Axial slice 64 of 149 of a chest CT (slice 1 is the lowest), reconstructed with the STANDARD kernel at 120 kVp; 2.50 mm slice thickness and 320 mm image width.
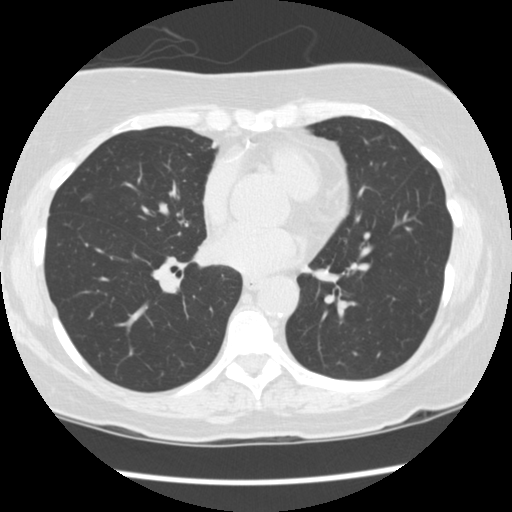
Pulmonary nodule, outlined by one of the four readers. Box on this slice left=85, top=194, right=91, bottom=198, that reader's outline on this slice; longest diameter on this slice 4.2 mm. That reader's ratings, for the whole nodule: texture 1/5 (non-solid); margin 1/5 (indistinct); sphericity 4/5; calcification absent; internal structure soft tissue; subtlety 1/5; malignancy likelihood 2/5. Scale key (1–5): texture non-solid→solid, margin indistinct→circumscribed, sphericity linear→round, subtlety extremely subtle→obvious, malignancy likelihood highly unlikely→highly suspicious of cancer. Box edges are in pixels from the top-left corner of the image.